Axial slice 140 of 236 of a chest CT (slice 1 is the lowest), reconstructed with the BONE kernel at 120 kVp; 1.25 mm slice thickness and 360 mm image width.
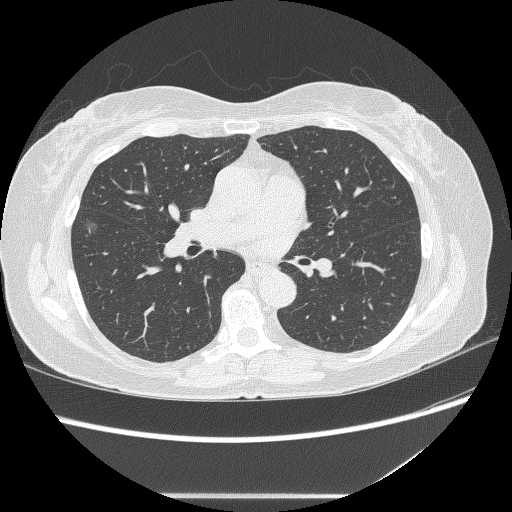
Pulmonary nodule at left=81, top=216, right=100, bottom=239 (box = the union of the readers' outlines on this slice), outlined by all four readers; the four outlines give a longest diameter on this slice between 7.3 and 16.2 mm. Ratings across the readers, for the whole nodule: texture 1/5 (non-solid) from all four readers; margin from 1/5 (indistinct) to 4/5 across the four readers; sphericity from 4/5 to 5/5 (round) across the four readers; calcification absent from all four readers; internal structure soft tissue, all four readers agreeing; subtlety rated between 3 and 5 out of 5 by the four readers; malignancy likelihood 3–4/5 (the readers disagree). Scale key (1–5): texture non-solid→solid, margin indistinct→circumscribed, sphericity linear→round, subtlety extremely subtle→obvious, malignancy likelihood highly unlikely→highly suspicious of cancer. Box edges are in pixels from the top-left corner of the image.